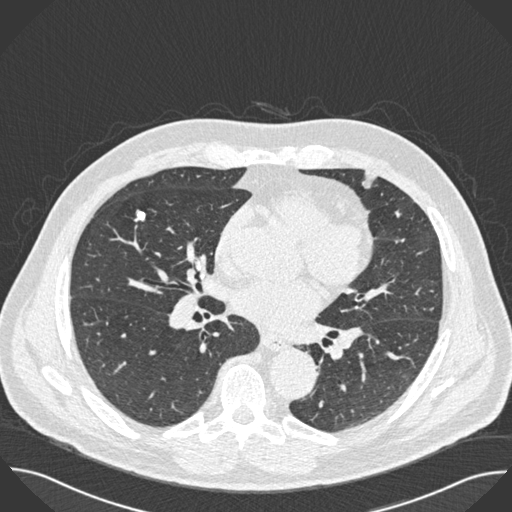
One axial slice (266 of 493, counting up from the lowest) of a chest CT acquired at 120 kVp with the B30f kernel; the image is 390 mm wide and the slice is 0.75 mm thick.
Pulmonary nodule, outlined by all four readers. Box on this slice left=134, top=209, right=146, bottom=222, the union of the readers' outlines on this slice; median longest diameter on this slice 9.8 mm (readers' outlines 7.2–11.0 mm). Median ratings and the readers' spread, for the whole nodule: texture 5/5 (solid), all four readers agreeing; margin 4.5/5 at the median of four readers, spread 3/5 to 5/5 (circumscribed); sphericity 3.5/5 at the median of four readers, spread 3/5 (ovoid) to 5/5 (round); calcification solid calcification from all four readers; internal structure soft tissue from all four readers; median subtlety 5/5 (readers ranged 4–5); malignancy likelihood 1/5, all four readers agreeing. Scale key (1–5): texture non-solid→solid, margin indistinct→circumscribed, sphericity linear→round, subtlety extremely subtle→obvious, malignancy likelihood highly unlikely→highly suspicious of cancer. Box edges are in pixels from the top-left corner of the image.